Axial chest CT slice 64 of 183 (counted from the lowest slice); tube voltage 135 kVp, convolution kernel FC03; slices 2.00 mm thick, image width 484 mm.
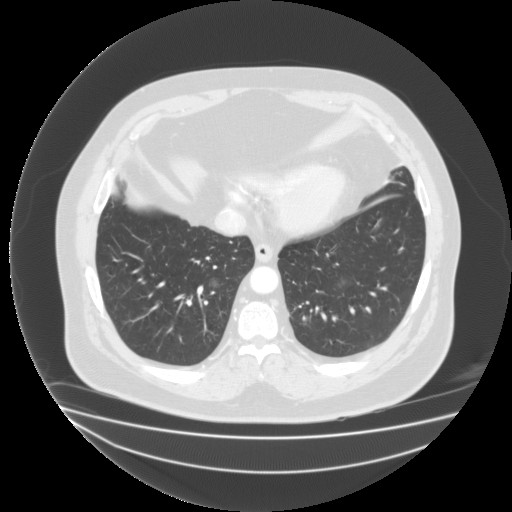
Pulmonary nodule at left=209, top=278, right=219, bottom=288 (box = the union of the readers' outlines on this slice), outlined by two of the four readers; longest diameter on this slice 11.8 mm on average over the two outlines (11.5–12.1 mm). The readers' prevailing ratings and who disagreed, for the whole nodule: texture split among the readers: 1/5 (non-solid) (one), 2/5 (one); margin 2/5 from both readers; sphericity split among the readers: 3/5 (ovoid) (one), 4/5 (one); calcification absent from both readers; internal structure split among the readers: soft tissue (one), fluid (one); subtlety split among the readers: 2/5 (one), 4/5 (one); malignancy likelihood 3/5 from both readers. Scale key (1–5): texture non-solid→solid, margin indistinct→circumscribed, sphericity linear→round, subtlety extremely subtle→obvious, malignancy likelihood highly unlikely→highly suspicious of cancer. Box edges are in pixels from the top-left corner of the image.